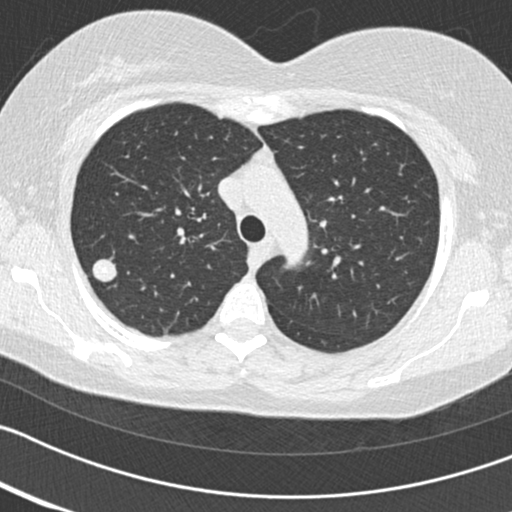
Axial slice 120 of 161 of a chest CT (slice 1 is the lowest), reconstructed with the B30f kernel at 120 kVp; 2.00 mm slice thickness and 300 mm image width.
Pulmonary nodule at left=91, top=259, right=117, bottom=283 (box = the union of the readers' outlines on this slice), outlined by all four readers; longest diameter on this slice 15.7 mm on average over the four outlines (14.1–17.4 mm). Ratings, by the readers' most common answer with dissent counted, for the whole nodule: texture 5/5 (solid) by three of four readers; the rest gave 4/5 (one); margin 5/5 (circumscribed) by three of four readers; the rest gave 4/5 (one); sphericity 5/5 (round) from all four readers; calcification split among the readers: central calcification (two), absent (two); internal structure soft tissue, all four readers agreeing; subtlety 5/5, all four readers agreeing; malignancy likelihood split among the readers: 1/5 (two), 3/5 (two). Scale key (1–5): texture non-solid→solid, margin indistinct→circumscribed, sphericity linear→round, subtlety extremely subtle→obvious, malignancy likelihood highly unlikely→highly suspicious of cancer. Box edges are in pixels from the top-left corner of the image.